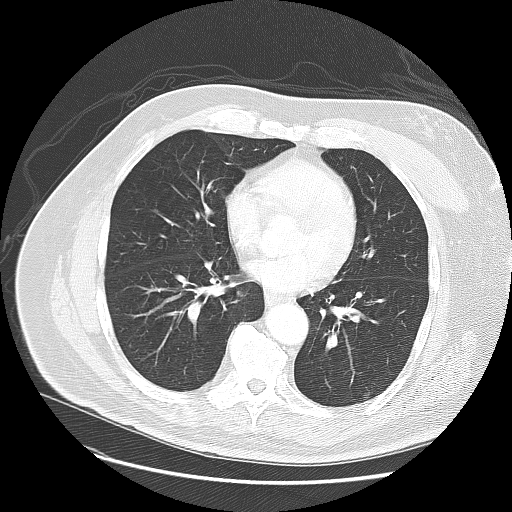
Slice 68/140 of a chest CT, counting up from the lowest; image width 400 mm, slice thickness 2.50 mm. Two pulmonary nodules on this slice, listed from the image's left to its right. (1) Pulmonary nodule, outlined by all four readers, three of them on this slice. Box on this slice left=235, top=290, right=245, bottom=297, the union of the readers' outlines on this slice; longest diameter on this slice 5.0–8.0 mm across the three outlines. Ratings across the readers, for the whole nodule: texture from 4/5 to 5/5 (solid) across the four readers; margin 5/5 (circumscribed) from all four readers; sphericity from 4/5 to 5/5 (round) across the four readers; calcification absent, all four readers agreeing; internal structure soft tissue, all four readers agreeing; subtlety 3–4/5 (the readers disagree); malignancy likelihood rated between 2 and 4 out of 5 by the four readers. (2) Pulmonary nodule at left=362, top=392, right=371, bottom=399 (box = the union of the readers' outlines on this slice), outlined by all four readers, two of them on this slice; longest diameter on this slice 6.7 mm on average over the two outlines (5.6–7.7 mm). Ratings, by the readers' most common answer with dissent counted, for the whole nodule: texture 5/5 (solid), all four readers agreeing; margin 5/5 (circumscribed), all four readers agreeing; sphericity split among the readers: 3/5 (ovoid) (two), 5/5 (round) (two); calcification absent, all four readers agreeing; internal structure soft tissue, all four readers agreeing; subtlety 3/5 by two of four readers; the rest gave 4/5 (one), 5/5 (one); malignancy likelihood 3/5 by two of four readers; the rest gave 2/5 (one), 4/5 (one). Scale key (1–5): texture non-solid→solid, margin indistinct→circumscribed, sphericity linear→round, subtlety extremely subtle→obvious, malignancy likelihood highly unlikely→highly suspicious of cancer. Box edges are in pixels from the top-left corner of the image.
Tube voltage 120 kVp; convolution kernel LUNG.